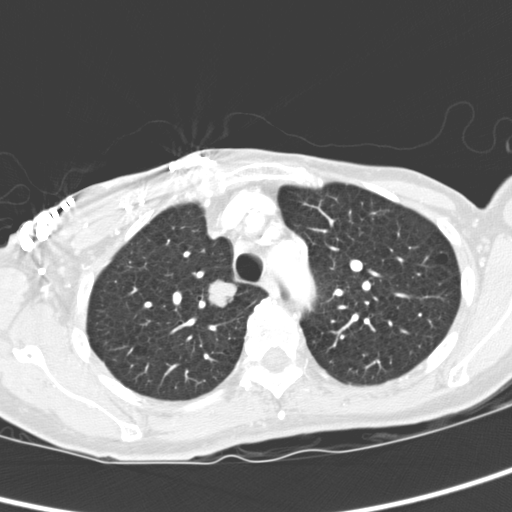
Axial chest CT slice 247 of 321 (counted from the lowest slice); 2.00 mm thick, image width 285 mm. Pulmonary nodule at left=207, top=278, right=238, bottom=309 (box = the union of the readers' outlines on this slice), outlined by all four readers; longest diameter on this slice 18.3 mm on average over the four outlines (16.9–20.2 mm). The readers' prevailing ratings and who disagreed, for the whole nodule: texture 5/5 (solid) from all four readers; margin 5/5 (circumscribed) by three of four readers; the rest gave 4/5 (one); most readers (three of four) put sphericity at 5/5 (round), others 4/5 (one); calcification absent from all four readers; internal structure soft tissue from all four readers; subtlety 5/5, all four readers agreeing; malignancy likelihood 5/5 by two of four readers; the rest gave 3/5 (one), 4/5 (one). Scale key (1–5): texture non-solid→solid, margin indistinct→circumscribed, sphericity linear→round, subtlety extremely subtle→obvious, malignancy likelihood highly unlikely→highly suspicious of cancer. Box edges are in pixels from the top-left corner of the image.
Scan settings: 120 kVp, D reconstruction kernel.